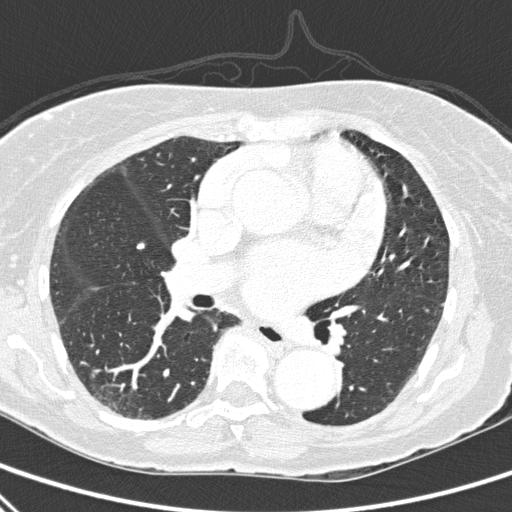
Axial slice 167 of 310 of a chest CT (slice 1 is the lowest), reconstructed with the D kernel at 120 kVp; 1.00 mm slice thickness and 329 mm image width.
Pulmonary nodule outlined by all four readers; box left=135, top=242, right=145, bottom=249 (the union of the readers' outlines on this slice); longest diameter on this slice 5.6 mm on average over the four outlines (4.1–7.0 mm). Ratings, by the readers' most common answer with dissent counted, for the whole nodule: texture 5/5 (solid), all four readers agreeing; margin 5/5 (circumscribed), all four readers agreeing; sphericity 4/5 by two of four readers; the rest gave 3/5 (ovoid) (one), 5/5 (round) (one); calcification solid calcification, all four readers agreeing; internal structure soft tissue, all four readers agreeing; subtlety 5/5 from all four readers; malignancy likelihood 1/5 from all four readers. Scale key (1–5): texture non-solid→solid, margin indistinct→circumscribed, sphericity linear→round, subtlety extremely subtle→obvious, malignancy likelihood highly unlikely→highly suspicious of cancer. Box edges are in pixels from the top-left corner of the image.